Axial slice 393 of 541 of a chest CT (slice 1 is the lowest), reconstructed with the STANDARD kernel at 120 kVp; 1.25 mm slice thickness and 400 mm image width.
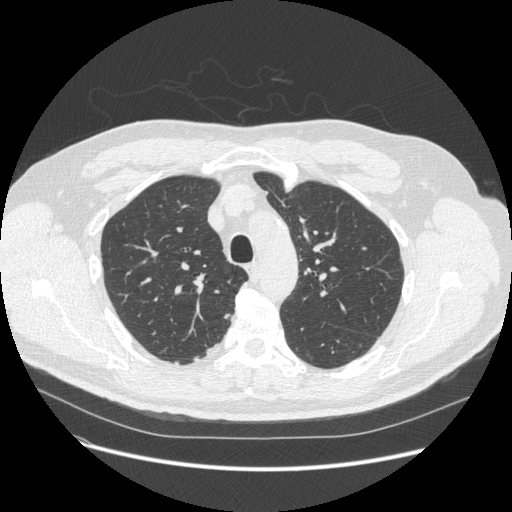
Pulmonary nodule, outlined by three of the four readers. Box on this slice left=223, top=313, right=230, bottom=319, the union of the readers' outlines on this slice; the three outlines give a longest diameter on this slice between 6.3 and 6.7 mm. Ratings across the readers, for the whole nodule: texture 5/5 (solid) from all three readers; margin from 3/5 to 5/5 (circumscribed) across the three readers; sphericity from 2/5 to 4/5 across the three readers; calcification absent, all three readers agreeing; internal structure soft tissue, all three readers agreeing; subtlety from 3/5 to 5/5 across the three readers; malignancy likelihood from 2/5 to 4/5 across the three readers. Scale key (1–5): texture non-solid→solid, margin indistinct→circumscribed, sphericity linear→round, subtlety extremely subtle→obvious, malignancy likelihood highly unlikely→highly suspicious of cancer. Box edges are in pixels from the top-left corner of the image.